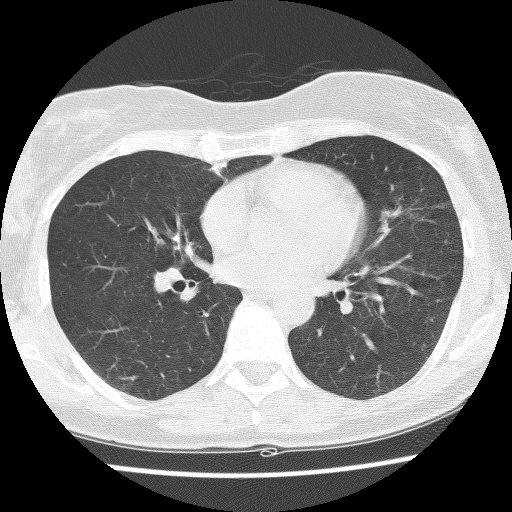
Axial chest CT slice 65 of 127 (counted from the lowest slice); tube voltage 140 kVp, convolution kernel BONE; slices 2.50 mm thick, image width 300 mm.
Pulmonary nodule, outlined by one of the four readers. Box on this slice left=211, top=163, right=226, bottom=175, that reader's outline on this slice; longest diameter on this slice 9.7 mm. That reader's ratings, for the whole nodule: texture 3/5 (part-solid); margin 2/5; sphericity 2/5; calcification absent; internal structure soft tissue; subtlety 4/5; malignancy likelihood 2/5. Scale key (1–5): texture non-solid→solid, margin indistinct→circumscribed, sphericity linear→round, subtlety extremely subtle→obvious, malignancy likelihood highly unlikely→highly suspicious of cancer. Box edges are in pixels from the top-left corner of the image.